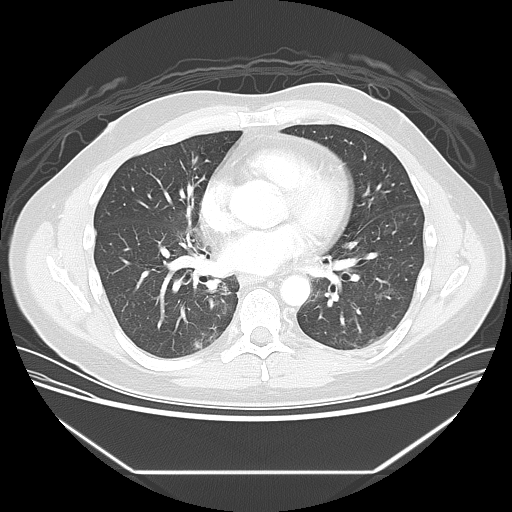
This is axial slice 72 of 133 (slice 1 is the lowest) of a chest CT; the image is 400 mm wide and the slice is 2.50 mm thick. Pulmonary nodule at left=194, top=340, right=202, bottom=348 (box = the union of the readers' outlines on this slice), outlined by three of the four readers; the three outlines give a longest diameter on this slice between 6.1 and 7.8 mm. The readers' ratings, as ranges where they differ, for the whole nodule: texture from 3/5 (part-solid) to 5/5 (solid) across the three readers; margin from 2/5 to 4/5 across the three readers; sphericity from 3/5 (ovoid) to 4/5 across the three readers; calcification absent, all three readers agreeing; internal structure soft tissue, all three readers agreeing; subtlety 4–5/5 (the readers disagree); malignancy likelihood rated between 3 and 4 out of 5 by the three readers. Scale key (1–5): texture non-solid→solid, margin indistinct→circumscribed, sphericity linear→round, subtlety extremely subtle→obvious, malignancy likelihood highly unlikely→highly suspicious of cancer. Box edges are in pixels from the top-left corner of the image.
Acquired at 120 kVp and reconstructed with the LUNG kernel.